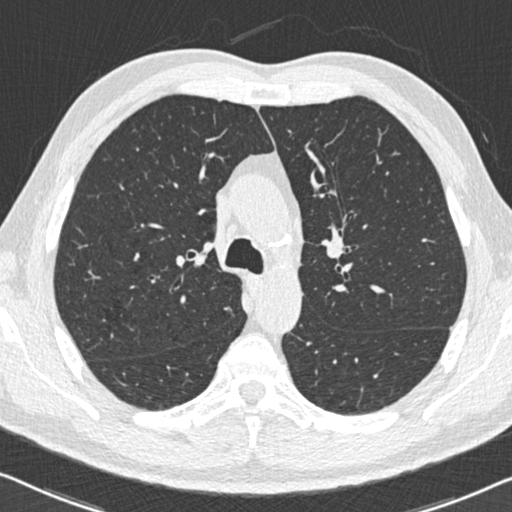
Axial chest CT slice 399 of 558 (counted from the lowest slice); 0.75 mm thick, image width 332 mm. The readers outlined no nodule of 3 mm or more on this slice.
Scan settings: 120 kVp, B30f reconstruction kernel.